Axial slice 125 of 273 of a chest CT (slice 1 is the lowest), reconstructed with the BONE kernel at 120 kVp; 1.25 mm slice thickness and 360 mm image width.
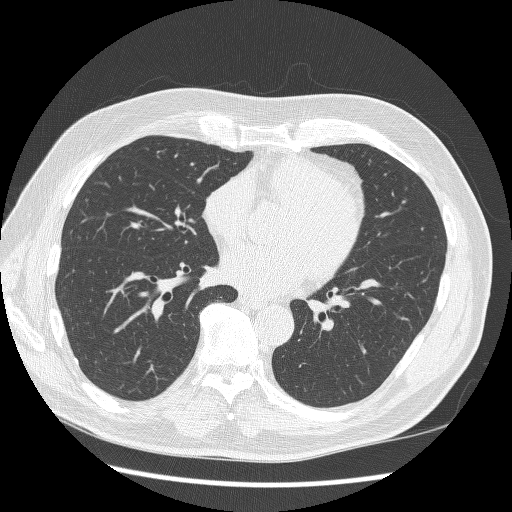
None of the four readers outlined a nodule of 3 mm or more on this slice.